One axial slice (308 of 497, counting up from the lowest) of a chest CT acquired at 120 kVp with the STANDARD kernel; the image is 390 mm wide and the slice is 1.25 mm thick.
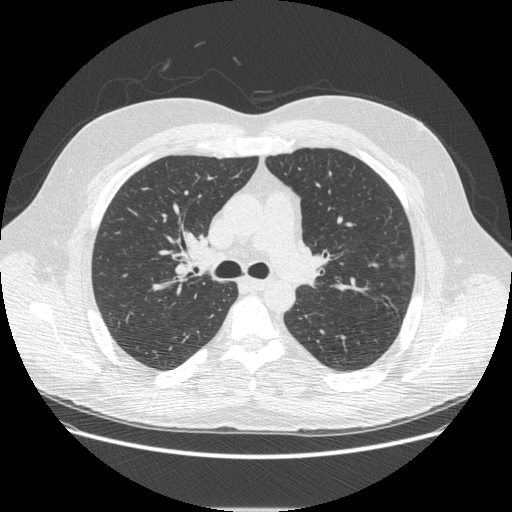
Pulmonary nodule outlined by all four readers; box left=388, top=254, right=406, bottom=269 (the union of the readers' outlines on this slice); median longest diameter on this slice 14.5 mm (readers' outlines 14.0–14.7 mm). Ratings, median across the readers with their spread, for the whole nodule: texture 1/5 (non-solid) at the median of four readers, spread 1/5 (non-solid) to 3/5 (part-solid); median margin 3/5 (readers ranged 2/5 to 4/5); median sphericity 4.5/5 (readers ranged 3/5 (ovoid) to 5/5 (round)); calcification absent, all four readers agreeing; internal structure split among the readers: air (two), soft tissue (two); subtlety 4/5 at the median of four readers, spread 1–5; malignancy likelihood 3/5 at the median of four readers, spread 1–5. Scale key (1–5): texture non-solid→solid, margin indistinct→circumscribed, sphericity linear→round, subtlety extremely subtle→obvious, malignancy likelihood highly unlikely→highly suspicious of cancer. Box edges are in pixels from the top-left corner of the image.